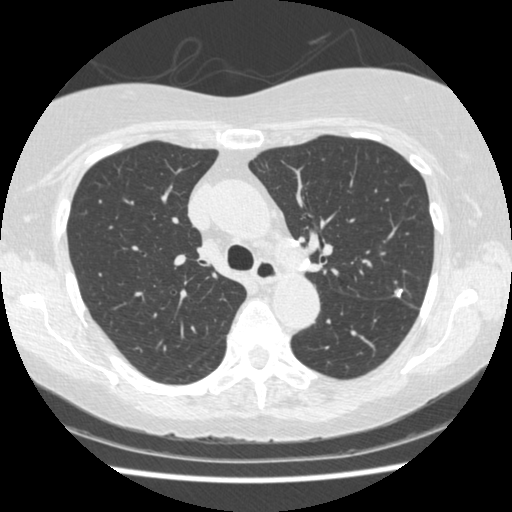
Axial slice 297 of 458 of a chest CT (slice 1 is the lowest), reconstructed with the STANDARD kernel at 120 kVp; 1.25 mm slice thickness and 320 mm image width.
Two pulmonary nodules on this slice, listed from the image's left to its right. (1) Pulmonary nodule at left=302, top=260, right=310, bottom=270 (box = that reader's outline on this slice), outlined by one of the four readers; longest diameter on this slice 7.3 mm. That reader's ratings, for the whole nodule: texture 5/5 (solid); margin 5/5 (circumscribed); sphericity 5/5 (round); calcification solid calcification; internal structure soft tissue; subtlety 4/5; malignancy likelihood 1/5. (2) Pulmonary nodule at left=394, top=289, right=403, bottom=298 (box = the union of the readers' outlines on this slice), outlined by all four readers; longest diameter on this slice 6.3 mm on average over the four outlines (5.0–7.1 mm). Ratings, by the readers' most common answer with dissent counted, for the whole nodule: most readers (three of four) put texture at 5/5 (solid), others 4/5 (one); margin 5/5 (circumscribed) by three of four readers; the rest gave 4/5 (one); sphericity split among the readers: 3/5 (ovoid) (two), 4/5 (two); calcification solid calcification by two of four readers, central calcification (one), absent (one); internal structure soft tissue, all four readers agreeing; subtlety split among the readers: 4/5 (two), 5/5 (two); malignancy likelihood 1/5 by three of four readers; the rest gave 3/5 (one). Scale key (1–5): texture non-solid→solid, margin indistinct→circumscribed, sphericity linear→round, subtlety extremely subtle→obvious, malignancy likelihood highly unlikely→highly suspicious of cancer. Box edges are in pixels from the top-left corner of the image.